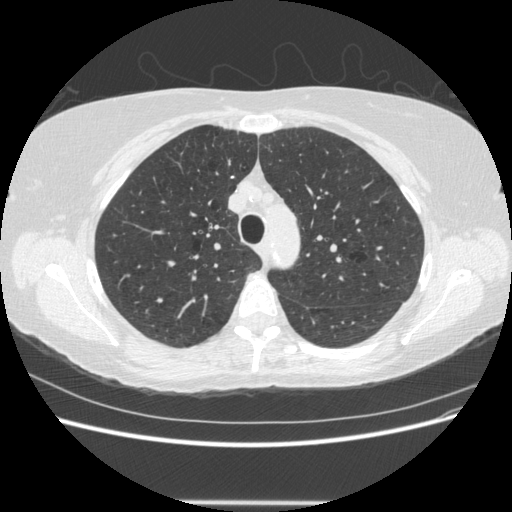
Axial chest CT slice 398 of 513 (counted from the lowest slice); 1.25 mm thick, image width 360 mm. Pulmonary nodule, outlined by two of the four readers. Box on this slice left=229, top=176, right=234, bottom=178, the union of the readers' outlines on this slice; longest diameter on this slice 3.2 mm on average over the two outlines (2.5–3.8 mm). Ratings, by the readers' most common answer with dissent counted, for the whole nodule: texture 5/5 (solid), both readers agreeing; margin 5/5 (circumscribed), both readers agreeing; sphericity 5/5 (round) from both readers; calcification split among the readers: solid calcification (one), absent (one); internal structure soft tissue, both readers agreeing; subtlety 3/5 from both readers; malignancy likelihood split among the readers: 1/5 (one), 2/5 (one). Scale key (1–5): texture non-solid→solid, margin indistinct→circumscribed, sphericity linear→round, subtlety extremely subtle→obvious, malignancy likelihood highly unlikely→highly suspicious of cancer. Box edges are in pixels from the top-left corner of the image.
Tube voltage 120 kVp; convolution kernel STANDARD.